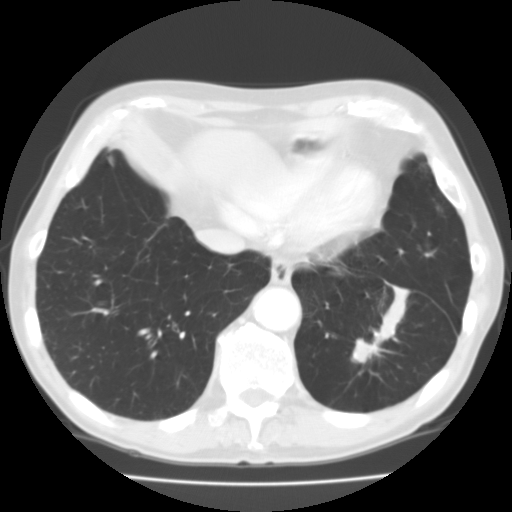
Chest CT, axial plane, 135 kVp, kernel FC01. Slice 39/129 from the bottom of the scan; thickness 3.00 mm; image width 339 mm.
Pulmonary nodule, outlined by three of the four readers. Box on this slice left=351, top=339, right=376, bottom=363, the union of the readers' outlines on this slice; longest diameter on this slice 17.0 mm on average over the three outlines (15.7–17.8 mm). The readers' prevailing ratings and who disagreed, for the whole nodule: texture 5/5 (solid) from all three readers; margin split among the readers: 2/5 (one), 4/5 (one), 5/5 (circumscribed) (one); sphericity split among the readers: 3/5 (ovoid) (one), 4/5 (one), 5/5 (round) (one); calcification absent from all three readers; internal structure soft tissue from all three readers; subtlety 5/5, all three readers agreeing; most readers (two of three) put malignancy likelihood at 4/5, others 3/5 (one). Scale key (1–5): texture non-solid→solid, margin indistinct→circumscribed, sphericity linear→round, subtlety extremely subtle→obvious, malignancy likelihood highly unlikely→highly suspicious of cancer. Box edges are in pixels from the top-left corner of the image.